Chest CT, axial plane, 120 kVp, kernel B50f. Slice 447/733 from the bottom of the scan; thickness 0.60 mm; image width 326 mm.
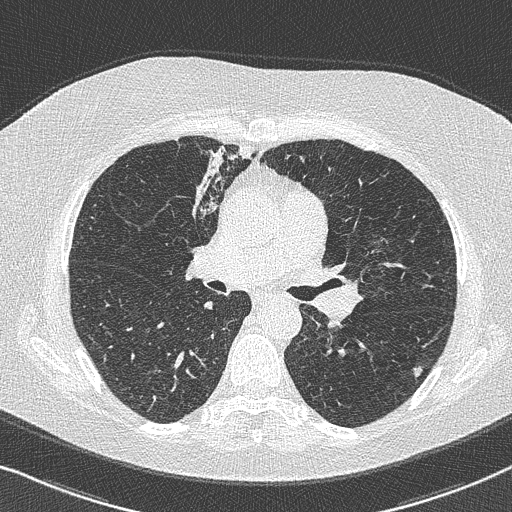
Pulmonary nodule outlined by all four readers; box left=410, top=366, right=424, bottom=378 (the union of the readers' outlines on this slice); the four outlines give a longest diameter on this slice between 8.5 and 9.1 mm. Ratings across the readers, for the whole nodule: texture 5/5 (solid) from all four readers; margin from 3/5 to 5/5 (circumscribed) across the four readers; sphericity from 3/5 (ovoid) to 5/5 (round) across the four readers; calcification absent, all four readers agreeing; internal structure soft tissue, all four readers agreeing; subtlety 4–5/5 (the readers disagree); malignancy likelihood 3–4/5 (the readers disagree). Scale key (1–5): texture non-solid→solid, margin indistinct→circumscribed, sphericity linear→round, subtlety extremely subtle→obvious, malignancy likelihood highly unlikely→highly suspicious of cancer. Box edges are in pixels from the top-left corner of the image.